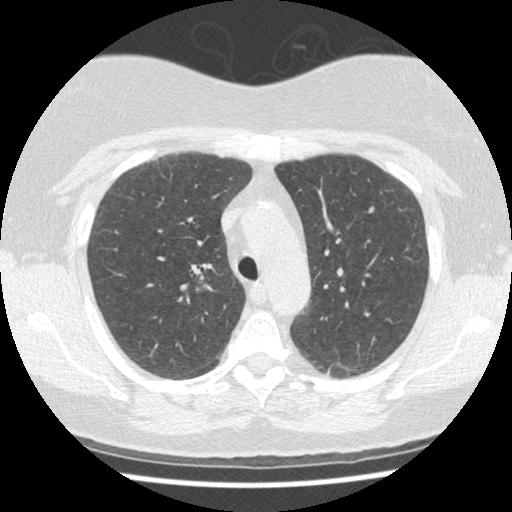
One axial slice (289 of 401, counting up from the lowest) of a chest CT acquired at 120 kVp with the STANDARD kernel; the image is 320 mm wide and the slice is 1.25 mm thick.
Pulmonary nodule, outlined by all four readers. Box on this slice left=368, top=206, right=375, bottom=213, the union of the readers' outlines on this slice; the four outlines give a longest diameter on this slice between 5.4 and 5.8 mm. Ratings across the readers, for the whole nodule: texture 5/5 (solid), all four readers agreeing; margin from 3/5 to 5/5 (circumscribed) across the four readers; sphericity from 2/5 to 4/5 across the four readers; calcification absent from all four readers; internal structure soft tissue, all four readers agreeing; subtlety from 2/5 to 4/5 across the four readers; malignancy likelihood 2–3/5 (the readers disagree). Scale key (1–5): texture non-solid→solid, margin indistinct→circumscribed, sphericity linear→round, subtlety extremely subtle→obvious, malignancy likelihood highly unlikely→highly suspicious of cancer. Box edges are in pixels from the top-left corner of the image.